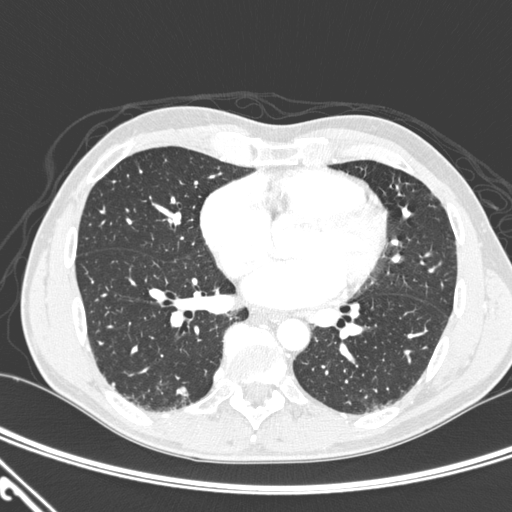
One axial slice (119 of 276, counting up from the lowest) of a chest CT acquired at 120 kVp with the D kernel; the image is 327 mm wide and the slice is 1.00 mm thick.
Pulmonary nodule outlined by two of the four readers; box left=179, top=386, right=187, bottom=396 (the union of the readers' outlines on this slice); median longest diameter on this slice 6.2 mm (readers' outlines 5.4–6.9 mm). Median ratings and the readers' spread, for the whole nodule: texture 5/5 (solid), both readers agreeing; median margin 3.5/5 (readers ranged 2/5 to 5/5 (circumscribed)); median sphericity 3/5 (ovoid) (readers ranged 2/5 to 4/5); calcification absent, both readers agreeing; internal structure soft tissue, both readers agreeing; median subtlety 3.5/5 (readers ranged 2–5); malignancy likelihood 2/5 from both readers. Scale key (1–5): texture non-solid→solid, margin indistinct→circumscribed, sphericity linear→round, subtlety extremely subtle→obvious, malignancy likelihood highly unlikely→highly suspicious of cancer. Box edges are in pixels from the top-left corner of the image.